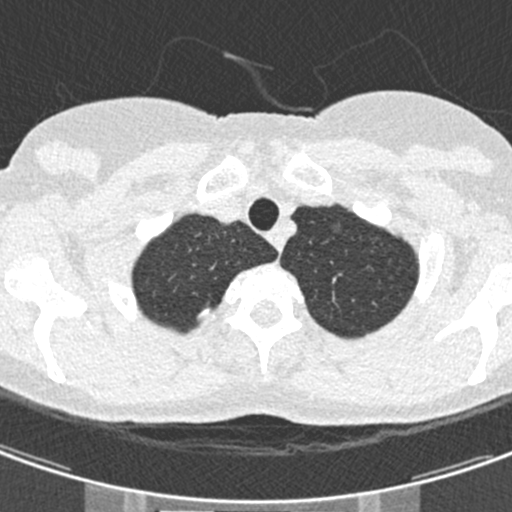
This is axial slice 389 of 429 (slice 1 is the lowest) of a chest CT; the image is 275 mm wide and the slice is 0.75 mm thick. Pulmonary nodule at left=331, top=224, right=341, bottom=233 (box = that reader's outline on this slice), outlined by one of the four readers; longest diameter on this slice 6.6 mm. That reader's ratings, for the whole nodule: texture 1/5 (non-solid); margin 1/5 (indistinct); sphericity 4/5; calcification absent; internal structure soft tissue; subtlety 1/5; malignancy likelihood 3/5. Scale key (1–5): texture non-solid→solid, margin indistinct→circumscribed, sphericity linear→round, subtlety extremely subtle→obvious, malignancy likelihood highly unlikely→highly suspicious of cancer. Box edges are in pixels from the top-left corner of the image.
Tube voltage 120 kVp; convolution kernel B30f.